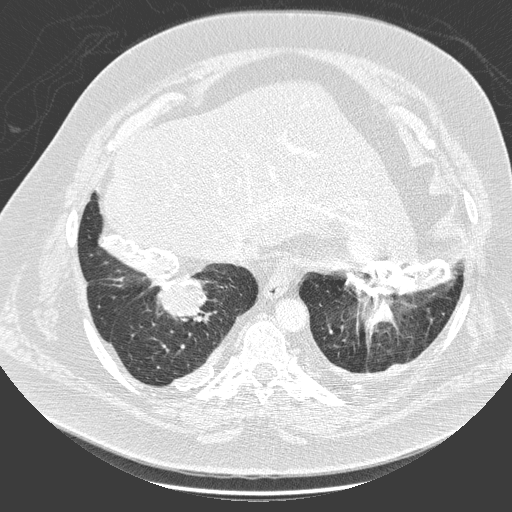
This is axial slice 49 of 280 (slice 1 is the lowest) of a chest CT; the image is 410 mm wide and the slice is 1.00 mm thick. Pulmonary nodule outlined by one of the four readers; box left=158, top=279, right=210, bottom=322 (that reader's outline on this slice); longest diameter on this slice 49.0 mm. That reader's ratings, for the whole nodule: texture 5/5 (solid); margin 4/5; sphericity 5/5 (round); calcification non-central calcification; internal structure soft tissue; subtlety 5/5; malignancy likelihood 5/5. Scale key (1–5): texture non-solid→solid, margin indistinct→circumscribed, sphericity linear→round, subtlety extremely subtle→obvious, malignancy likelihood highly unlikely→highly suspicious of cancer. Box edges are in pixels from the top-left corner of the image.
Scan settings: 140 kVp, D reconstruction kernel.